Chest CT, axial plane, 120 kVp, kernel D. Slice 164/275 from the bottom of the scan; thickness 1.00 mm; image width 400 mm.
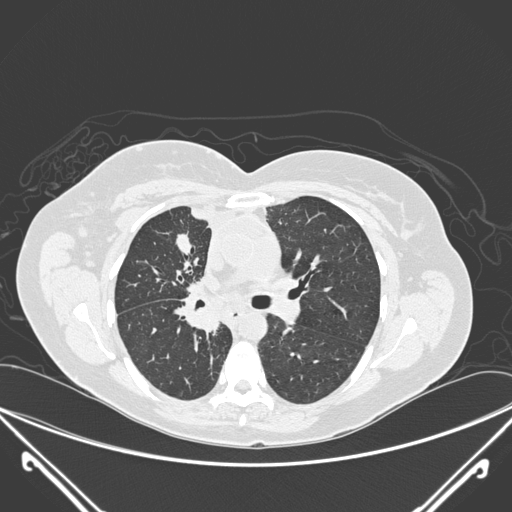
Pulmonary nodule outlined by all four readers; box left=175, top=231, right=192, bottom=256 (the union of the readers' outlines on this slice); longest diameter on this slice 17.9 mm on average over the four outlines (16.8–18.6 mm). The readers' prevailing ratings and who disagreed, for the whole nodule: texture 5/5 (solid) from all four readers; margin 4/5 by two of four readers; the rest gave 3/5 (one), 5/5 (circumscribed) (one); sphericity 2/5 by two of four readers; the rest gave 3/5 (ovoid) (one), 5/5 (round) (one); calcification absent by three of four readers, central calcification (one); internal structure soft tissue, all four readers agreeing; subtlety 5/5, all four readers agreeing; malignancy likelihood split among the readers: 1/5 (one), 3/5 (one), 4/5 (one), 5/5 (one). Scale key (1–5): texture non-solid→solid, margin indistinct→circumscribed, sphericity linear→round, subtlety extremely subtle→obvious, malignancy likelihood highly unlikely→highly suspicious of cancer. Box edges are in pixels from the top-left corner of the image.